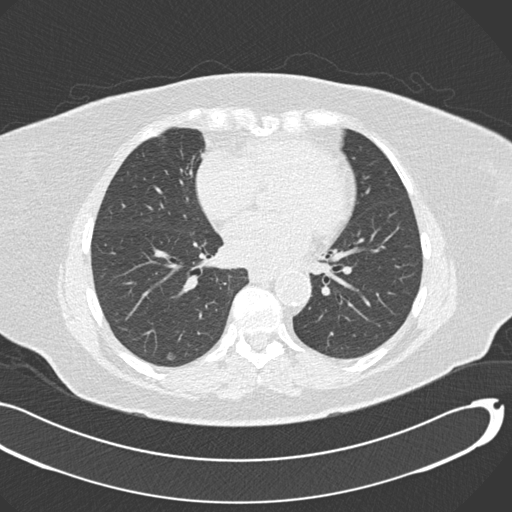
Chest CT, axial plane, 120 kVp, kernel B30f. Slice 75/177 from the bottom of the scan; thickness 2.00 mm; image width 380 mm.
Pulmonary nodule, outlined by three of the four readers. Box on this slice left=167, top=353, right=176, bottom=361, the union of the readers' outlines on this slice; longest diameter on this slice 6.0–7.6 mm across the three outlines. The readers' ratings, as ranges where they differ, for the whole nodule: texture from 1/5 (non-solid) to 4/5 across the three readers; margin from 1/5 (indistinct) to 4/5 across the three readers; sphericity from 3/5 (ovoid) to 4/5 across the three readers; calcification absent, all three readers agreeing; internal structure soft tissue from all three readers; subtlety from 3/5 to 4/5 across the three readers; malignancy likelihood 1–3/5 (the readers disagree). Scale key (1–5): texture non-solid→solid, margin indistinct→circumscribed, sphericity linear→round, subtlety extremely subtle→obvious, malignancy likelihood highly unlikely→highly suspicious of cancer. Box edges are in pixels from the top-left corner of the image.